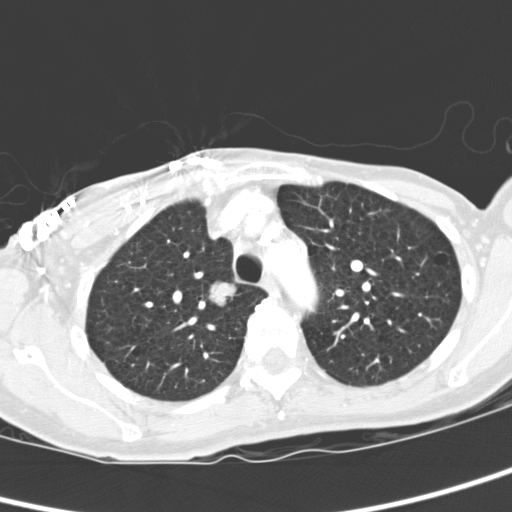
Axial slice 246 of 321 of a chest CT (slice 1 is the lowest), reconstructed with the D kernel at 120 kVp; 2.00 mm slice thickness and 285 mm image width.
Pulmonary nodule at left=208, top=279, right=237, bottom=307 (box = the union of the readers' outlines on this slice), outlined by all four readers; the four outlines give a longest diameter on this slice between 15.7 and 18.0 mm. The readers' ratings, as ranges where they differ, for the whole nodule: texture 5/5 (solid) from all four readers; margin from 4/5 to 5/5 (circumscribed) across the four readers; sphericity from 4/5 to 5/5 (round) across the four readers; calcification absent, all four readers agreeing; internal structure soft tissue, all four readers agreeing; subtlety 5/5 from all four readers; malignancy likelihood 3–5/5 (the readers disagree). Scale key (1–5): texture non-solid→solid, margin indistinct→circumscribed, sphericity linear→round, subtlety extremely subtle→obvious, malignancy likelihood highly unlikely→highly suspicious of cancer. Box edges are in pixels from the top-left corner of the image.